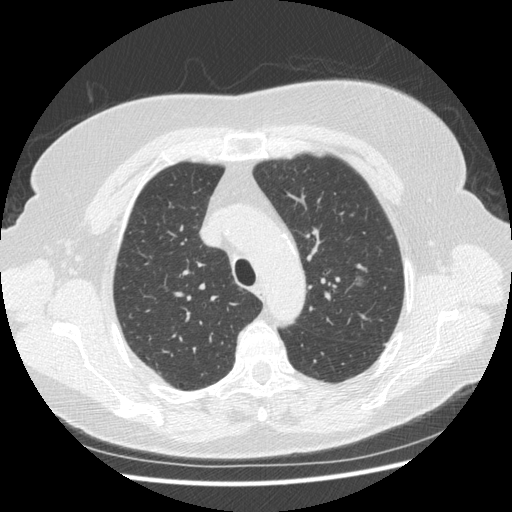
One axial slice (322 of 413, counting up from the lowest) of a chest CT acquired at 120 kVp with the STANDARD kernel; the image is 360 mm wide and the slice is 1.25 mm thick.
Pulmonary nodule, outlined by two of the four readers, one of them on this slice. Box on this slice left=356, top=276, right=362, bottom=286, the one reader's outline on this slice; longest diameter on this slice 7.9 mm. The readers' prevailing ratings and who disagreed, for the whole nodule: texture 1/5 (non-solid), both readers agreeing; margin split among the readers: 1/5 (indistinct) (one), 3/5 (one); sphericity split among the readers: 4/5 (one), 5/5 (round) (one); calcification absent from both readers; internal structure soft tissue from both readers; subtlety split among the readers: 1/5 (one), 4/5 (one); malignancy likelihood split among the readers: 3/5 (one), 4/5 (one). Scale key (1–5): texture non-solid→solid, margin indistinct→circumscribed, sphericity linear→round, subtlety extremely subtle→obvious, malignancy likelihood highly unlikely→highly suspicious of cancer. Box edges are in pixels from the top-left corner of the image.